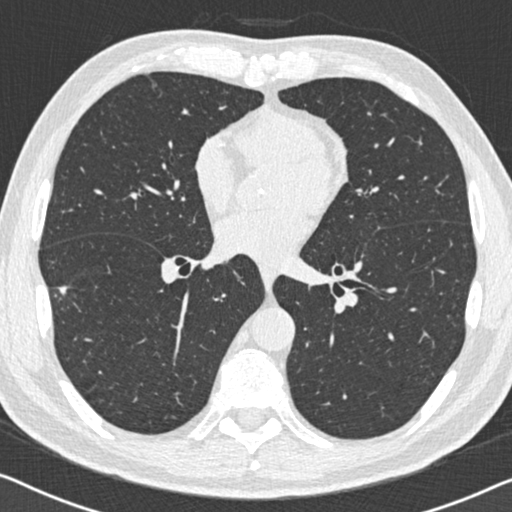
Axial chest CT slice 291 of 558 (counted from the lowest slice); tube voltage 120 kVp, convolution kernel B30f; slices 0.75 mm thick, image width 332 mm.
Pulmonary nodule outlined by all four readers; box left=58, top=286, right=69, bottom=296 (the union of the readers' outlines on this slice); median longest diameter on this slice 6.7 mm (readers' outlines 5.6–7.2 mm). Median ratings and the readers' spread, for the whole nodule: texture 4.5/5 at the median of four readers, spread 3/5 (part-solid) to 5/5 (solid); margin 3/5 at the median of four readers, spread 1/5 (indistinct) to 4/5; median sphericity 3/5 (ovoid) (readers ranged 2/5 to 4/5); calcification absent, all four readers agreeing; internal structure soft tissue from all four readers; subtlety 5/5 at the median of four readers, spread 4–5; median malignancy likelihood 4/5 (readers ranged 4–5). Scale key (1–5): texture non-solid→solid, margin indistinct→circumscribed, sphericity linear→round, subtlety extremely subtle→obvious, malignancy likelihood highly unlikely→highly suspicious of cancer. Box edges are in pixels from the top-left corner of the image.